Axial chest CT slice 118 of 300 (counted from the lowest slice); tube voltage 120 kVp, convolution kernel D; slices 2.00 mm thick, image width 347 mm.
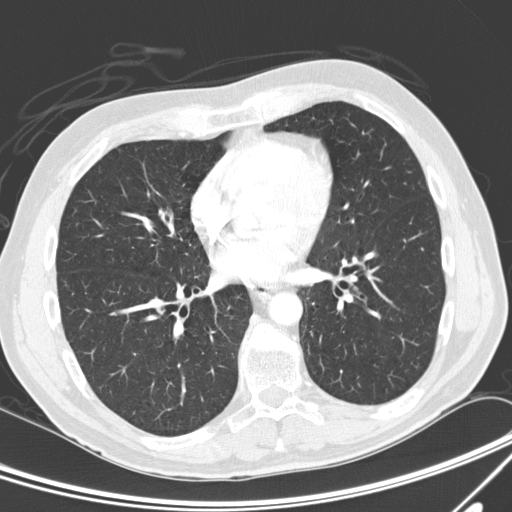
Pulmonary nodule at left=118, top=149, right=122, bottom=153 (box = the one reader's outline on this slice), outlined by three of the four readers, one of them on this slice; longest diameter on this slice 3.4 mm. Median ratings and the readers' spread, for the whole nodule: texture 5/5 (solid), all three readers agreeing; margin 5/5 (circumscribed) at the median of three readers, spread 4/5 to 5/5 (circumscribed); sphericity 5/5 (round) at the median of three readers, spread 4/5 to 5/5 (round); calcification absent, all three readers agreeing; internal structure soft tissue, all three readers agreeing; median subtlety 5/5 (readers ranged 4–5); malignancy likelihood 2/5 at the median of three readers, spread 2–3. Scale key (1–5): texture non-solid→solid, margin indistinct→circumscribed, sphericity linear→round, subtlety extremely subtle→obvious, malignancy likelihood highly unlikely→highly suspicious of cancer. Box edges are in pixels from the top-left corner of the image.